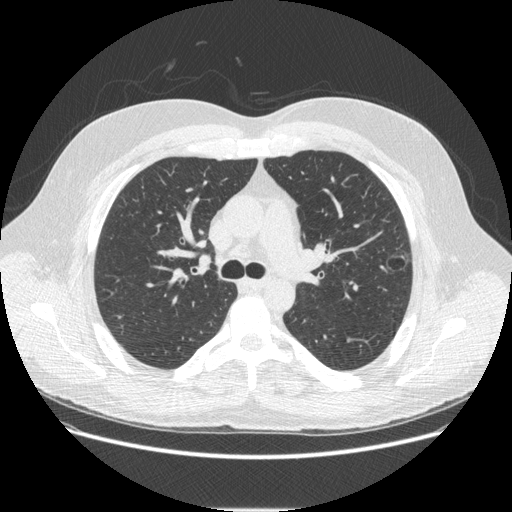
Axial chest CT slice 315 of 497 (counted from the lowest slice); tube voltage 120 kVp, convolution kernel STANDARD; slices 1.25 mm thick, image width 390 mm.
Pulmonary nodule outlined by all four readers; box left=385, top=249, right=411, bottom=273 (the union of the readers' outlines on this slice); median longest diameter on this slice 20.7 mm (readers' outlines 19.9–21.8 mm). Ratings, median across the readers with their spread, for the whole nodule: texture 1/5 (non-solid) at the median of four readers, spread 1/5 (non-solid) to 3/5 (part-solid); margin 3/5 at the median of four readers, spread 2/5 to 4/5; median sphericity 4.5/5 (readers ranged 3/5 (ovoid) to 5/5 (round)); calcification absent from all four readers; internal structure split among the readers: air (two), soft tissue (two); subtlety 4/5 at the median of four readers, spread 1–5; malignancy likelihood 3/5 at the median of four readers, spread 1–5. Scale key (1–5): texture non-solid→solid, margin indistinct→circumscribed, sphericity linear→round, subtlety extremely subtle→obvious, malignancy likelihood highly unlikely→highly suspicious of cancer. Box edges are in pixels from the top-left corner of the image.